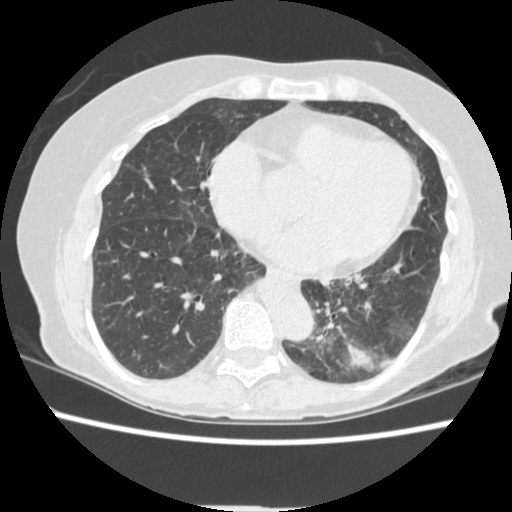
Axial chest CT slice 122 of 362 (counted from the lowest slice); 1.25 mm thick, image width 320 mm. Pulmonary nodule, outlined by one of the four readers. Box on this slice left=348, top=345, right=373, bottom=370, that reader's outline on this slice; longest diameter on this slice 21.7 mm. Ratings by that reader, for the whole nodule: texture 5/5 (solid); margin 3/5; sphericity 4/5; calcification absent; internal structure soft tissue; subtlety 5/5; malignancy likelihood 4/5. Scale key (1–5): texture non-solid→solid, margin indistinct→circumscribed, sphericity linear→round, subtlety extremely subtle→obvious, malignancy likelihood highly unlikely→highly suspicious of cancer. Box edges are in pixels from the top-left corner of the image.
Scan settings: 120 kVp, STANDARD reconstruction kernel.